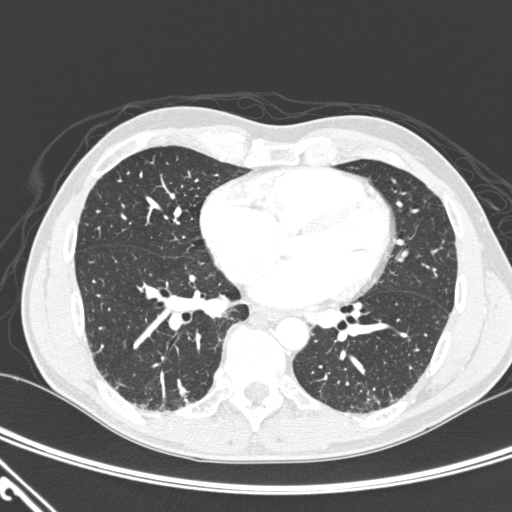
Chest CT, axial plane, 120 kVp, kernel D. Slice 116/276 from the bottom of the scan; thickness 1.00 mm; image width 327 mm.
Pulmonary nodule, outlined by two of the four readers, one of them on this slice. Box on this slice left=179, top=387, right=186, bottom=396, the one reader's outline on this slice; longest diameter on this slice 5.9 mm. The readers' ratings, as ranges where they differ, for the whole nodule: texture 5/5 (solid) from both readers; margin from 2/5 to 5/5 (circumscribed) across the two readers; sphericity from 2/5 to 4/5 across the two readers; calcification absent, both readers agreeing; internal structure soft tissue from both readers; subtlety rated between 2 and 5 out of 5 by the two readers; malignancy likelihood 2/5 from both readers. Scale key (1–5): texture non-solid→solid, margin indistinct→circumscribed, sphericity linear→round, subtlety extremely subtle→obvious, malignancy likelihood highly unlikely→highly suspicious of cancer. Box edges are in pixels from the top-left corner of the image.